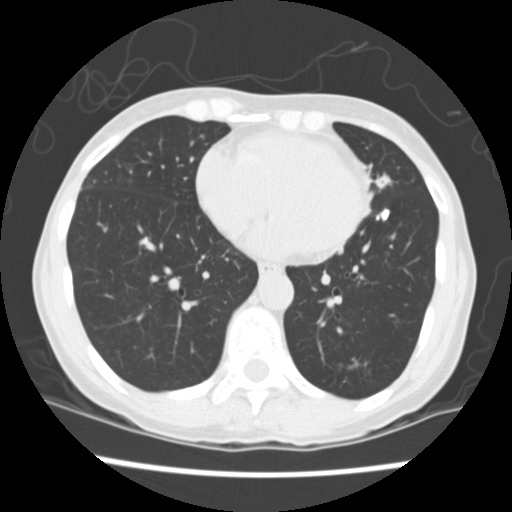
Axial slice 62 of 163 of a chest CT (slice 1 is the lowest), reconstructed with the STANDARD kernel at 120 kVp; 2.50 mm slice thickness and 300 mm image width.
Pulmonary nodule, outlined by all four readers. Box on this slice left=377, top=209, right=390, bottom=221, the union of the readers' outlines on this slice; longest diameter on this slice 7.8 mm on average over the four outlines (7.1–9.2 mm). The readers' prevailing ratings and who disagreed, for the whole nodule: texture 5/5 (solid), all four readers agreeing; margin 5/5 (circumscribed) by three of four readers; the rest gave 4/5 (one); sphericity split among the readers: 3/5 (ovoid) (two), 4/5 (two); calcification solid calcification by three of four readers, absent (one); internal structure soft tissue from all four readers; subtlety 5/5 by three of four readers; the rest gave 4/5 (one); malignancy likelihood 1/5 by three of four readers; the rest gave 4/5 (one). Scale key (1–5): texture non-solid→solid, margin indistinct→circumscribed, sphericity linear→round, subtlety extremely subtle→obvious, malignancy likelihood highly unlikely→highly suspicious of cancer. Box edges are in pixels from the top-left corner of the image.